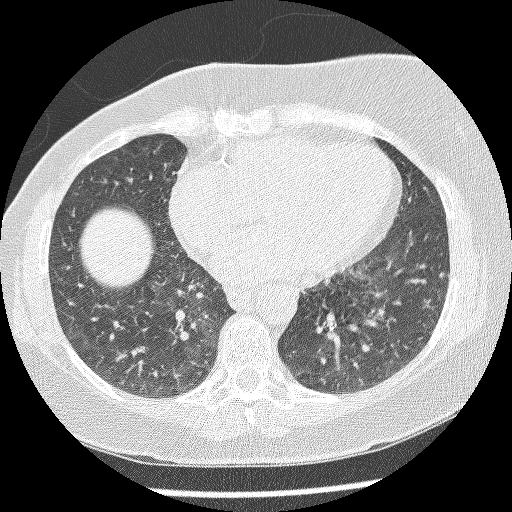
This is axial slice 100 of 220 (slice 1 is the lowest) of a chest CT; the image is 306 mm wide and the slice is 1.25 mm thick. Pulmonary nodule, outlined by three of the four readers. Box on this slice left=438, top=273, right=444, bottom=278, the union of the readers' outlines on this slice; median longest diameter on this slice 3.8 mm (readers' outlines 3.8–4.3 mm). Ratings, median across the readers with their spread, for the whole nodule: median texture 4/5 (readers ranged 4/5 to 5/5 (solid)); margin 3/5 at the median of three readers, spread 3/5 to 4/5; sphericity 3/5 (ovoid) at the median of three readers, spread 2/5 to 3/5 (ovoid); calcification absent, all three readers agreeing; internal structure soft tissue, all three readers agreeing; median subtlety 3/5 (readers ranged 1–4); malignancy likelihood 3/5 at the median of three readers, spread 3–5. Scale key (1–5): texture non-solid→solid, margin indistinct→circumscribed, sphericity linear→round, subtlety extremely subtle→obvious, malignancy likelihood highly unlikely→highly suspicious of cancer. Box edges are in pixels from the top-left corner of the image.
Scan settings: 120 kVp, BONE reconstruction kernel.